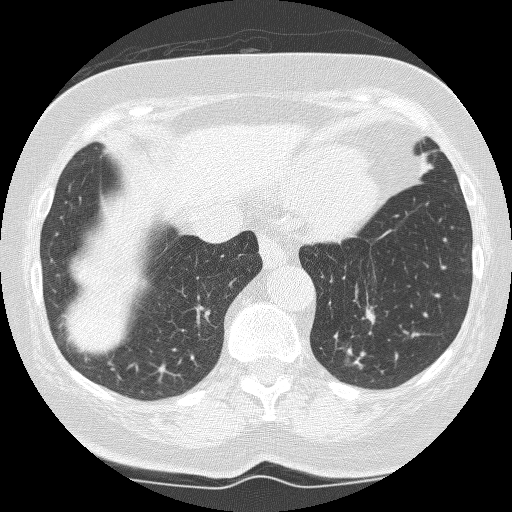
Axial chest CT slice 74 of 246 (counted from the lowest slice); tube voltage 120 kVp, convolution kernel BONE; slices 1.25 mm thick, image width 290 mm.
Pulmonary nodule, outlined by all four readers. Box on this slice left=364, top=305, right=377, bottom=325, the union of the readers' outlines on this slice; median longest diameter on this slice 9.7 mm (readers' outlines 7.6–12.0 mm). Ratings, median across the readers with their spread, for the whole nodule: texture 5/5 (solid) from all four readers; median margin 3/5 (readers ranged 2/5 to 4/5); sphericity 3.5/5 at the median of four readers, spread 2/5 to 4/5; calcification absent, all four readers agreeing; internal structure soft tissue from all four readers; subtlety 4.5/5 at the median of four readers, spread 4–5; median malignancy likelihood 4.5/5 (readers ranged 3–5). Scale key (1–5): texture non-solid→solid, margin indistinct→circumscribed, sphericity linear→round, subtlety extremely subtle→obvious, malignancy likelihood highly unlikely→highly suspicious of cancer. Box edges are in pixels from the top-left corner of the image.